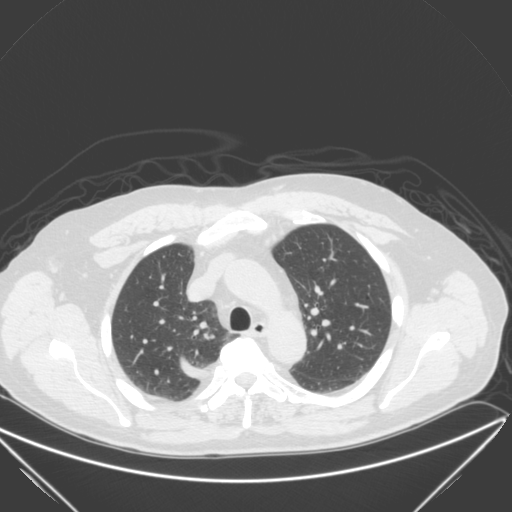
Slice 196/280 of a chest CT, counting up from the lowest; image width 412 mm, slice thickness 2.00 mm. Pulmonary nodule at left=210, top=334, right=215, bottom=339 (box = that reader's outline on this slice), outlined by one of the four readers; longest diameter on this slice 4.7 mm. Ratings by that reader, for the whole nodule: texture 5/5 (solid); margin 5/5 (circumscribed); sphericity 5/5 (round); calcification absent; internal structure soft tissue; subtlety 5/5; malignancy likelihood 3/5. Scale key (1–5): texture non-solid→solid, margin indistinct→circumscribed, sphericity linear→round, subtlety extremely subtle→obvious, malignancy likelihood highly unlikely→highly suspicious of cancer. Box edges are in pixels from the top-left corner of the image.
Acquired at 120 kVp and reconstructed with the B kernel.